Axial slice 125 of 182 of a chest CT (slice 1 is the lowest), reconstructed with the B30f kernel at 120 kVp; 2.00 mm slice thickness and 320 mm image width.
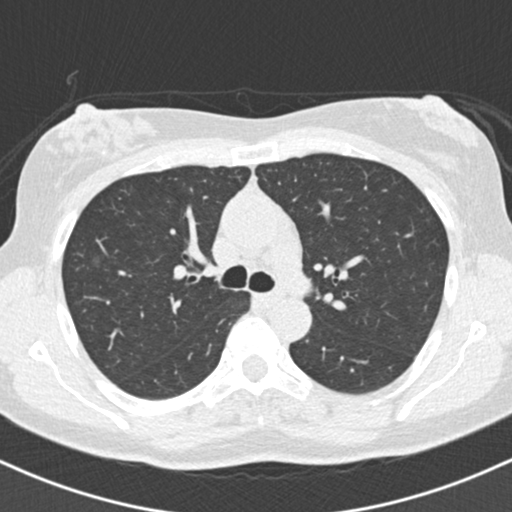
Two pulmonary nodules are outlined on this slice; from the image's left to its right: (1) Pulmonary nodule at left=92, top=255, right=103, bottom=267 (box = the union of the readers' outlines on this slice), outlined by two of the four readers; longest diameter on this slice 9.7 mm across the two outlines. Ratings across the readers, for the whole nodule: texture 1/5 (non-solid), both readers agreeing; margin 1/5 (indistinct), both readers agreeing; sphericity 4/5, both readers agreeing; calcification absent, both readers agreeing; internal structure soft tissue, both readers agreeing; subtlety from 1/5 to 3/5 across the two readers; malignancy likelihood from 2/5 to 3/5 across the two readers. (2) Pulmonary nodule at left=129, top=188, right=134, bottom=192 (box = the one reader's outline on this slice), outlined by all four readers, one of them on this slice; longest diameter on this slice 4.0 mm. The readers' prevailing ratings and who disagreed, for the whole nodule: texture 1/5 (non-solid) by two of four readers; the rest gave 2/5 (one), 3/5 (part-solid) (one); most readers (three of four) put margin at 3/5, others 2/5 (one); sphericity 3/5 (ovoid) by three of four readers; the rest gave 4/5 (one); calcification absent, all four readers agreeing; internal structure soft tissue by three of four readers, fluid (one); subtlety 2/5 by three of four readers; the rest gave 4/5 (one); malignancy likelihood 2/5 by three of four readers; the rest gave 3/5 (one). Scale key (1–5): texture non-solid→solid, margin indistinct→circumscribed, sphericity linear→round, subtlety extremely subtle→obvious, malignancy likelihood highly unlikely→highly suspicious of cancer. Box edges are in pixels from the top-left corner of the image.